One axial slice (456 of 541, counting up from the lowest) of a chest CT acquired at 120 kVp with the STANDARD kernel; the image is 400 mm wide and the slice is 1.25 mm thick.
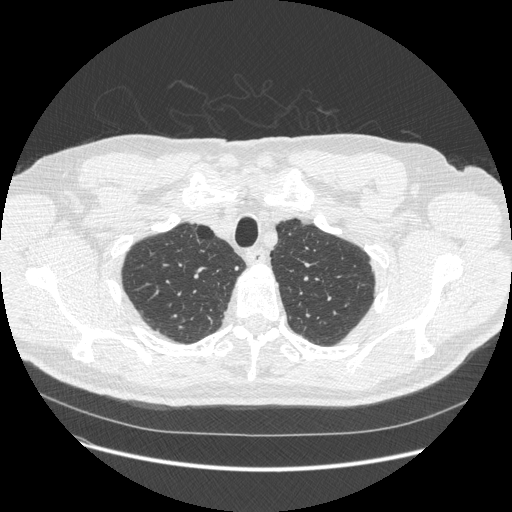
Two pulmonary nodules are outlined on this slice; from the image's left to its right: (1) Pulmonary nodule at left=156, top=328, right=159, bottom=332 (box = that reader's outline on this slice), outlined by one of the four readers; longest diameter on this slice 3.9 mm. Ratings by that reader, for the whole nodule: texture 5/5 (solid); margin 5/5 (circumscribed); sphericity 4/5; calcification absent; internal structure soft tissue; subtlety 5/5; malignancy likelihood 3/5. (2) Pulmonary nodule, outlined by one of the four readers. Box on this slice left=234, top=266, right=239, bottom=270, that reader's outline on this slice; longest diameter on this slice 4.2 mm. That reader's ratings, for the whole nodule: texture 5/5 (solid); margin 5/5 (circumscribed); sphericity 4/5; calcification absent; internal structure soft tissue; subtlety 4/5; malignancy likelihood 4/5. Scale key (1–5): texture non-solid→solid, margin indistinct→circumscribed, sphericity linear→round, subtlety extremely subtle→obvious, malignancy likelihood highly unlikely→highly suspicious of cancer. Box edges are in pixels from the top-left corner of the image.